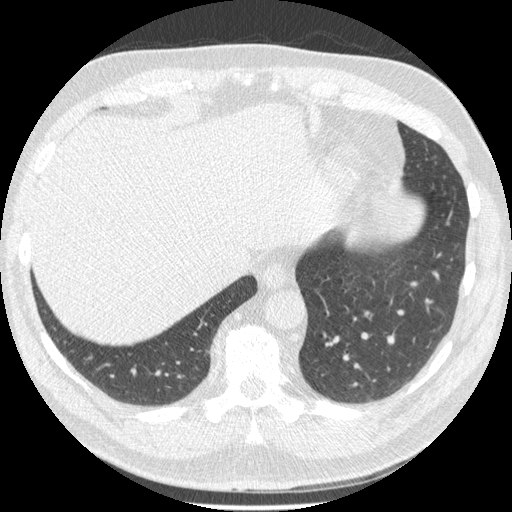
One axial slice (158 of 557, counting up from the lowest) of a chest CT acquired at 120 kVp with the STANDARD kernel; the image is 360 mm wide and the slice is 1.25 mm thick.
Pulmonary nodule, outlined by all four readers, three of them on this slice. Box on this slice left=203, top=349, right=210, bottom=358, the union of the readers' outlines on this slice; the three outlines give a longest diameter on this slice between 2.5 and 6.7 mm. Ratings across the readers, for the whole nodule: texture 5/5 (solid), all four readers agreeing; margin from 2/5 to 5/5 (circumscribed) across the four readers; sphericity from 4/5 to 5/5 (round) across the four readers; calcification: solid calcification (two), absent (one), central calcification (one); internal structure soft tissue from all four readers; subtlety rated between 3 and 5 out of 5 by the four readers; malignancy likelihood from 1/5 to 4/5 across the four readers. Scale key (1–5): texture non-solid→solid, margin indistinct→circumscribed, sphericity linear→round, subtlety extremely subtle→obvious, malignancy likelihood highly unlikely→highly suspicious of cancer. Box edges are in pixels from the top-left corner of the image.